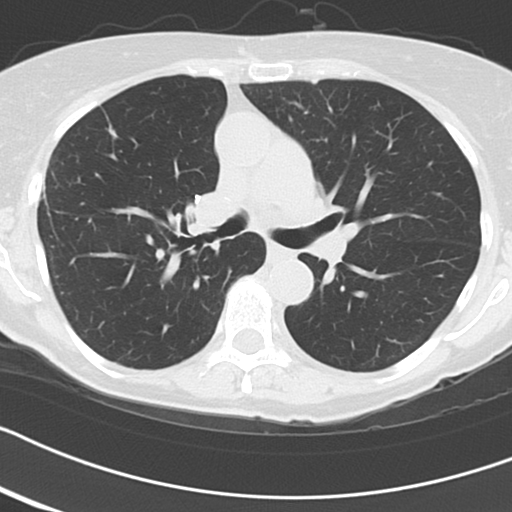
Slice 65/103 of a chest CT, counting up from the lowest; image width 290 mm, slice thickness 3.00 mm. Pulmonary nodule outlined by one of the four readers; box left=106, top=129, right=117, bottom=138 (that reader's outline on this slice); longest diameter on this slice 8.1 mm. That reader's ratings, for the whole nodule: texture 5/5 (solid); margin 5/5 (circumscribed); sphericity 3/5 (ovoid); calcification absent; internal structure soft tissue; subtlety 3/5; malignancy likelihood 4/5. Scale key (1–5): texture non-solid→solid, margin indistinct→circumscribed, sphericity linear→round, subtlety extremely subtle→obvious, malignancy likelihood highly unlikely→highly suspicious of cancer. Box edges are in pixels from the top-left corner of the image.
Scan settings: 120 kVp, B45f reconstruction kernel.